Chest CT, axial plane, 120 kVp, kernel STANDARD. Slice 71/206 from the bottom of the scan; thickness 1.25 mm; image width 460 mm.
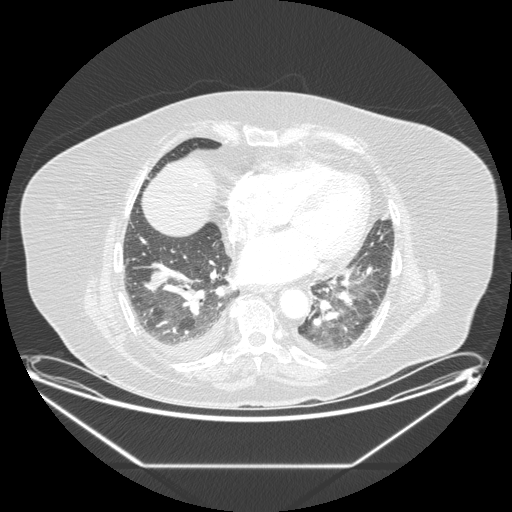
Pulmonary nodule at left=147, top=270, right=168, bottom=290 (box = the union of the readers' outlines on this slice), outlined by all four readers; median longest diameter on this slice 18.5 mm (readers' outlines 14.5–20.1 mm). Ratings, median across the readers with their spread, for the whole nodule: median texture 5/5 (solid) (readers ranged 4/5 to 5/5 (solid)); margin 4/5 from all four readers; median sphericity 3/5 (ovoid) (readers ranged 3/5 (ovoid) to 5/5 (round)); calcification absent from all four readers; internal structure soft tissue from all four readers; median subtlety 5/5 (readers ranged 4–5); median malignancy likelihood 4.5/5 (readers ranged 3–5). Scale key (1–5): texture non-solid→solid, margin indistinct→circumscribed, sphericity linear→round, subtlety extremely subtle→obvious, malignancy likelihood highly unlikely→highly suspicious of cancer. Box edges are in pixels from the top-left corner of the image.